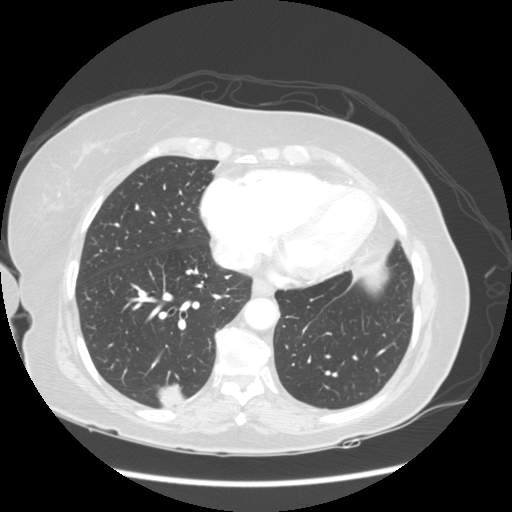
Axial chest CT slice 69 of 141 (counted from the lowest slice); tube voltage 120 kVp, convolution kernel STANDARD; slices 2.50 mm thick, image width 360 mm.
Pulmonary nodule, outlined by all four readers. Box on this slice left=155, top=382, right=187, bottom=408, the union of the readers' outlines on this slice; median longest diameter on this slice 20.6 mm (readers' outlines 19.1–22.2 mm). Median ratings and the readers' spread, for the whole nodule: texture 5/5 (solid), all four readers agreeing; margin 3/5 at the median of four readers, spread 2/5 to 4/5; median sphericity 4/5 (readers ranged 3/5 (ovoid) to 5/5 (round)); calcification absent, all four readers agreeing; internal structure soft tissue, all four readers agreeing; subtlety 5/5, all four readers agreeing; malignancy likelihood 5/5 from all four readers. Scale key (1–5): texture non-solid→solid, margin indistinct→circumscribed, sphericity linear→round, subtlety extremely subtle→obvious, malignancy likelihood highly unlikely→highly suspicious of cancer. Box edges are in pixels from the top-left corner of the image.